One axial slice (158 of 280, counting up from the lowest) of a chest CT acquired at 120 kVp with the B kernel; the image is 346 mm wide and the slice is 2.00 mm thick.
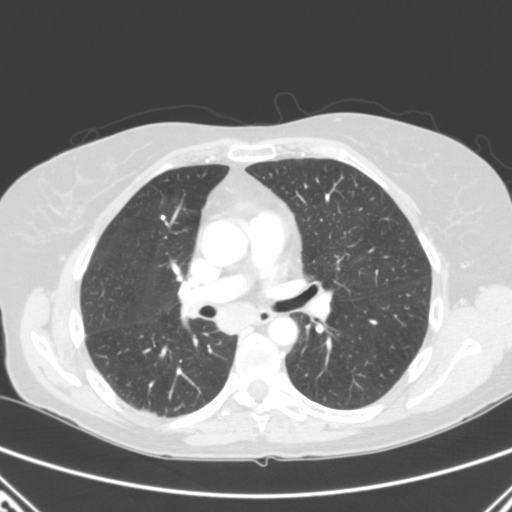
Pulmonary nodule, outlined by one of the four readers. Box on this slice left=161, top=215, right=165, bottom=220, that reader's outline on this slice; longest diameter on this slice 3.9 mm. That reader's ratings, for the whole nodule: texture 5/5 (solid); margin 5/5 (circumscribed); sphericity 5/5 (round); calcification solid calcification; internal structure soft tissue; subtlety 3/5; malignancy likelihood 1/5. Scale key (1–5): texture non-solid→solid, margin indistinct→circumscribed, sphericity linear→round, subtlety extremely subtle→obvious, malignancy likelihood highly unlikely→highly suspicious of cancer. Box edges are in pixels from the top-left corner of the image.